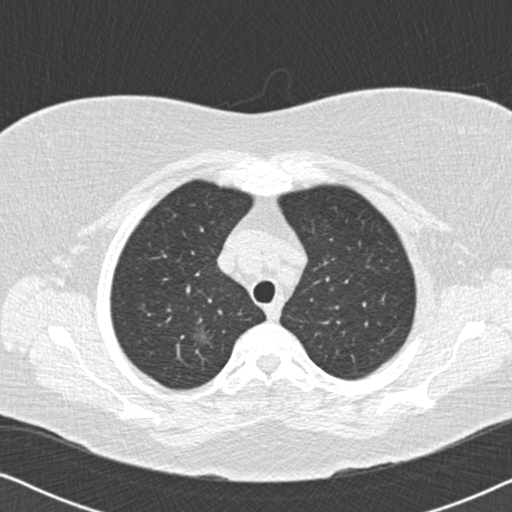
Axial chest CT slice 154 of 177 (counted from the lowest slice); 2.00 mm thick, image width 329 mm. Pulmonary nodule outlined by two of the four readers; box left=193, top=326, right=215, bottom=349 (the union of the readers' outlines on this slice); median longest diameter on this slice 18.6 mm (readers' outlines 18.6 mm). Median ratings and the readers' spread, for the whole nodule: texture 1/5 (non-solid) from both readers; margin 1/5 (indistinct), both readers agreeing; sphericity 2.5/5 at the median of two readers, spread 2/5 to 3/5 (ovoid); calcification absent, both readers agreeing; internal structure soft tissue from both readers; median subtlety 1.5/5 (readers ranged 1–2); malignancy likelihood 3/5, both readers agreeing. Scale key (1–5): texture non-solid→solid, margin indistinct→circumscribed, sphericity linear→round, subtlety extremely subtle→obvious, malignancy likelihood highly unlikely→highly suspicious of cancer. Box edges are in pixels from the top-left corner of the image.
Tube voltage 120 kVp; convolution kernel B30f.